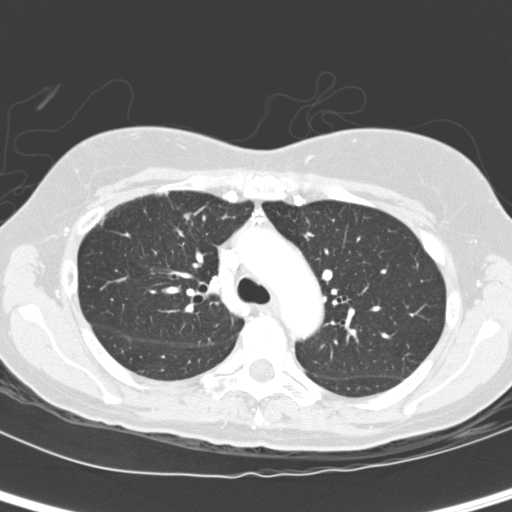
Axial chest CT slice 182 of 260 (counted from the lowest slice); 2.00 mm thick, image width 299 mm. Pulmonary nodule outlined by three of the four readers; box left=184, top=212, right=192, bottom=221 (the union of the readers' outlines on this slice); the three outlines give a longest diameter on this slice between 3.4 and 6.0 mm. The readers' ratings, as ranges where they differ, for the whole nodule: texture from 4/5 to 5/5 (solid) across the three readers; margin from 3/5 to 5/5 (circumscribed) across the three readers; sphericity from 3/5 (ovoid) to 4/5 across the three readers; calcification absent, all three readers agreeing; internal structure soft tissue, all three readers agreeing; subtlety rated between 2 and 3 out of 5 by the three readers; malignancy likelihood 1–4/5 (the readers disagree). Scale key (1–5): texture non-solid→solid, margin indistinct→circumscribed, sphericity linear→round, subtlety extremely subtle→obvious, malignancy likelihood highly unlikely→highly suspicious of cancer. Box edges are in pixels from the top-left corner of the image.
Scan settings: 120 kVp, D reconstruction kernel.